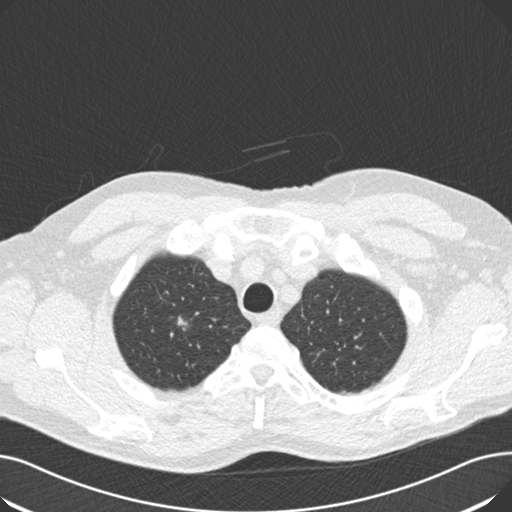
Axial chest CT slice 151 of 181 (counted from the lowest slice); 2.00 mm thick, image width 370 mm. Pulmonary nodule, outlined by three of the four readers. Box on this slice left=177, top=317, right=187, bottom=326, the union of the readers' outlines on this slice; longest diameter on this slice 7.7 mm on average over the three outlines (7.2–8.2 mm). Ratings, by the readers' most common answer with dissent counted, for the whole nodule: most readers (two of three) put texture at 3/5 (part-solid), others 4/5 (one); most readers (two of three) put margin at 3/5, others 1/5 (indistinct) (one); sphericity split among the readers: 2/5 (one), 3/5 (ovoid) (one), 4/5 (one); calcification absent, all three readers agreeing; internal structure soft tissue, all three readers agreeing; most readers (two of three) put subtlety at 2/5, others 3/5 (one); malignancy likelihood 3/5 by two of three readers; the rest gave 2/5 (one). Scale key (1–5): texture non-solid→solid, margin indistinct→circumscribed, sphericity linear→round, subtlety extremely subtle→obvious, malignancy likelihood highly unlikely→highly suspicious of cancer. Box edges are in pixels from the top-left corner of the image.
Scan settings: 120 kVp, B30f reconstruction kernel.